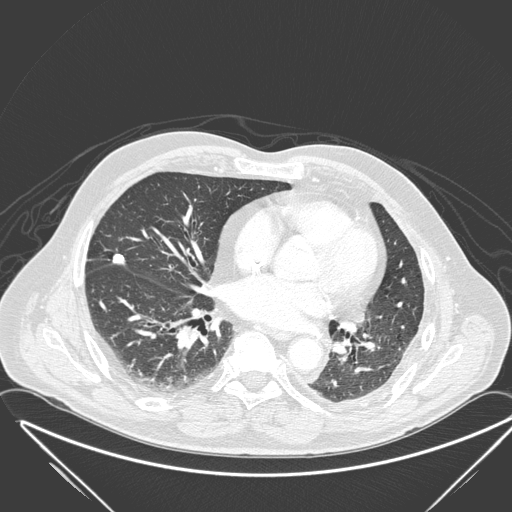
Axial slice 102 of 280 of a chest CT (slice 1 is the lowest), reconstructed with the D kernel at 120 kVp; 1.00 mm slice thickness and 425 mm image width.
Pulmonary nodule outlined by all four readers; box left=111, top=254, right=127, bottom=265 (the union of the readers' outlines on this slice); longest diameter on this slice 11.8 mm on average over the four outlines (10.1–13.0 mm). The readers' prevailing ratings and who disagreed, for the whole nodule: texture 5/5 (solid) from all four readers; margin split among the readers: 4/5 (two), 5/5 (circumscribed) (two); sphericity split among the readers: 3/5 (ovoid) (two), 5/5 (round) (two); calcification split among the readers: absent (two), solid calcification (two); internal structure soft tissue from all four readers; subtlety 5/5, all four readers agreeing; malignancy likelihood split among the readers: 1/5 (two), 5/5 (two). Scale key (1–5): texture non-solid→solid, margin indistinct→circumscribed, sphericity linear→round, subtlety extremely subtle→obvious, malignancy likelihood highly unlikely→highly suspicious of cancer. Box edges are in pixels from the top-left corner of the image.